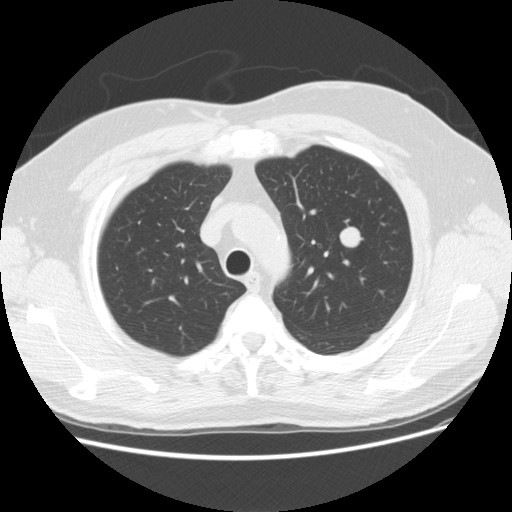
Axial slice 118 of 158 of a chest CT (slice 1 is the lowest), reconstructed with the STANDARD kernel at 120 kVp; 2.50 mm slice thickness and 370 mm image width.
Pulmonary nodule, outlined by all four readers. Box on this slice left=339, top=226, right=361, bottom=248, the union of the readers' outlines on this slice; longest diameter on this slice 14.9–16.9 mm across the four outlines. Ratings across the readers, for the whole nodule: texture 5/5 (solid) from all four readers; margin 5/5 (circumscribed) from all four readers; sphericity from 4/5 to 5/5 (round) across the four readers; calcification absent, all four readers agreeing; internal structure soft tissue from all four readers; subtlety 5/5 from all four readers; malignancy likelihood from 2/5 to 5/5 across the four readers. Scale key (1–5): texture non-solid→solid, margin indistinct→circumscribed, sphericity linear→round, subtlety extremely subtle→obvious, malignancy likelihood highly unlikely→highly suspicious of cancer. Box edges are in pixels from the top-left corner of the image.